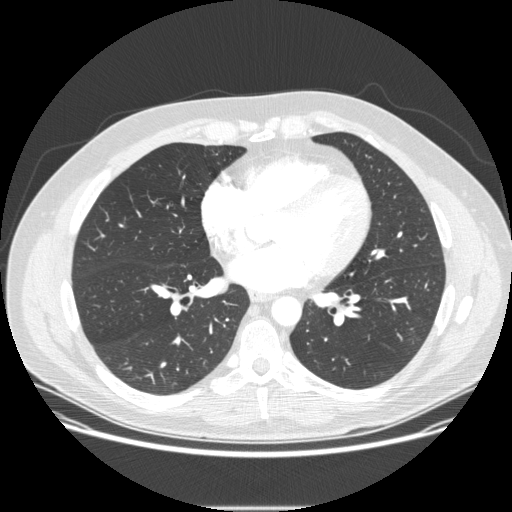
Chest CT, axial plane, 120 kVp, kernel STANDARD. Slice 114/252 from the bottom of the scan; thickness 1.25 mm; image width 400 mm.
No nodule 3 mm or larger was outlined here by any reader.